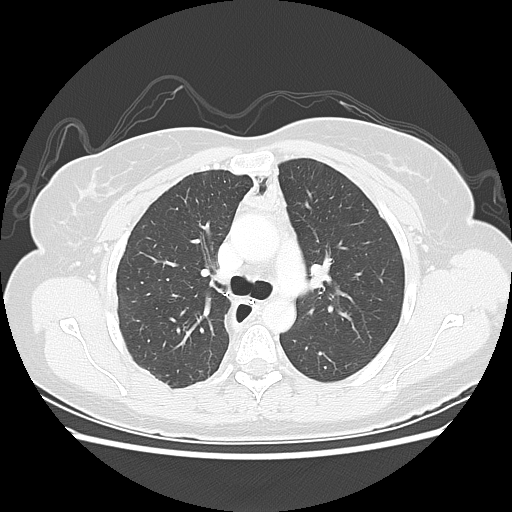
Slice 98/133 of a chest CT, counting up from the lowest; image width 360 mm, slice thickness 2.50 mm. No nodule of 3 mm or larger was outlined by any of the four readers on this slice.
Acquired at 120 kVp and reconstructed with the LUNG kernel.